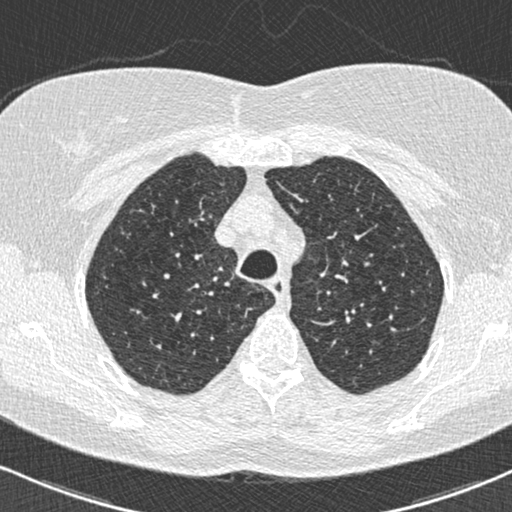
Chest CT, axial plane, 120 kVp, kernel B30f. Slice 532/672 from the bottom of the scan; thickness 0.60 mm; image width 311 mm.
Pulmonary nodule, outlined by all four readers. Box on this slice left=364, top=262, right=370, bottom=267, the union of the readers' outlines on this slice; longest diameter on this slice 2.2–4.3 mm across the four outlines. The readers' ratings, as ranges where they differ, for the whole nodule: texture 5/5 (solid) from all four readers; margin from 4/5 to 5/5 (circumscribed) across the four readers; sphericity from 3/5 (ovoid) to 5/5 (round) across the four readers; calcification absent from all four readers; internal structure soft tissue, all four readers agreeing; subtlety rated between 1 and 5 out of 5 by the four readers; malignancy likelihood from 2/5 to 3/5 across the four readers. Scale key (1–5): texture non-solid→solid, margin indistinct→circumscribed, sphericity linear→round, subtlety extremely subtle→obvious, malignancy likelihood highly unlikely→highly suspicious of cancer. Box edges are in pixels from the top-left corner of the image.